Axial slice 134 of 445 of a chest CT (slice 1 is the lowest), reconstructed with the C kernel at 120 kVp; 1.50 mm slice thickness and 346 mm image width.
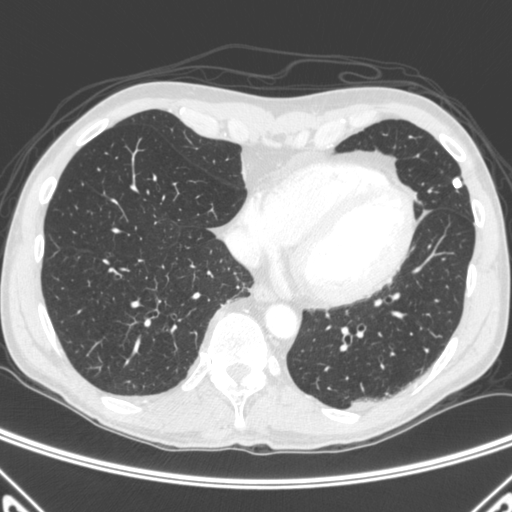
Pulmonary nodule, outlined by all four readers. Box on this slice left=452, top=177, right=463, bottom=189, the union of the readers' outlines on this slice; median longest diameter on this slice 8.1 mm (readers' outlines 7.9–8.5 mm). Median ratings and the readers' spread, for the whole nodule: median texture 5/5 (solid) (readers ranged 4/5 to 5/5 (solid)); margin 5/5 (circumscribed), all four readers agreeing; median sphericity 4.5/5 (readers ranged 4/5 to 5/5 (round)); calcification: solid calcification (three), central calcification (one); internal structure soft tissue from all four readers; subtlety 5/5 from all four readers; malignancy likelihood 1/5 from all four readers. Scale key (1–5): texture non-solid→solid, margin indistinct→circumscribed, sphericity linear→round, subtlety extremely subtle→obvious, malignancy likelihood highly unlikely→highly suspicious of cancer. Box edges are in pixels from the top-left corner of the image.